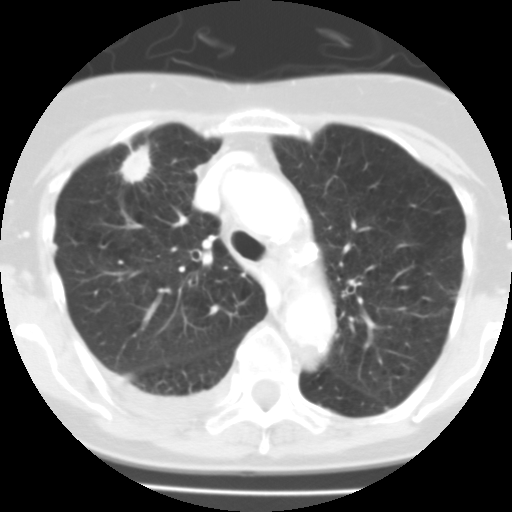
Axial chest CT slice 71 of 100 (counted from the lowest slice); tube voltage 135 kVp, convolution kernel FC01; slices 3.00 mm thick, image width 276 mm.
Pulmonary nodule outlined by all four readers; box left=113, top=138, right=159, bottom=194 (the union of the readers' outlines on this slice); the four outlines give a longest diameter on this slice between 21.5 and 30.4 mm. Ratings across the readers, for the whole nodule: texture from 4/5 to 5/5 (solid) across the four readers; margin from 1/5 (indistinct) to 4/5 across the four readers; sphericity from 3/5 (ovoid) to 5/5 (round) across the four readers; calcification absent from all four readers; internal structure soft tissue from all four readers; subtlety 5/5 from all four readers; malignancy likelihood 4–5/5 (the readers disagree). Scale key (1–5): texture non-solid→solid, margin indistinct→circumscribed, sphericity linear→round, subtlety extremely subtle→obvious, malignancy likelihood highly unlikely→highly suspicious of cancer. Box edges are in pixels from the top-left corner of the image.